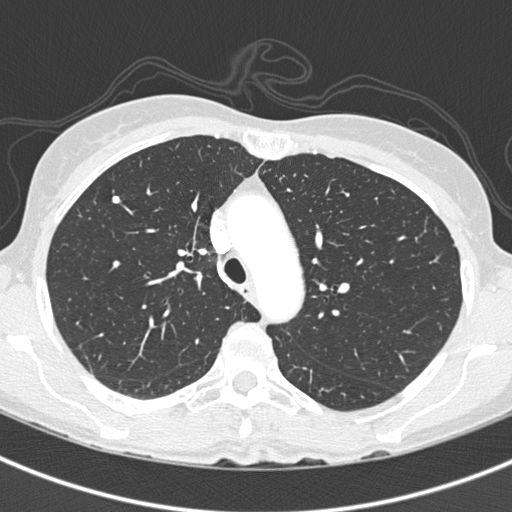
Chest CT, axial plane, 120 kVp, kernel B45f. Slice 278/375 from the bottom of the scan; thickness 1.00 mm; image width 300 mm.
Pulmonary nodule outlined by three of the four readers; box left=111, top=194, right=121, bottom=205 (the union of the readers' outlines on this slice); the three outlines give a longest diameter on this slice between 5.6 and 6.7 mm. The readers' ratings, as ranges where they differ, for the whole nodule: texture 5/5 (solid) from all three readers; margin 5/5 (circumscribed) from all three readers; sphericity from 3/5 (ovoid) to 4/5 across the three readers; calcification solid calcification, all three readers agreeing; internal structure soft tissue, all three readers agreeing; subtlety from 3/5 to 5/5 across the three readers; malignancy likelihood 1/5 from all three readers. Scale key (1–5): texture non-solid→solid, margin indistinct→circumscribed, sphericity linear→round, subtlety extremely subtle→obvious, malignancy likelihood highly unlikely→highly suspicious of cancer. Box edges are in pixels from the top-left corner of the image.